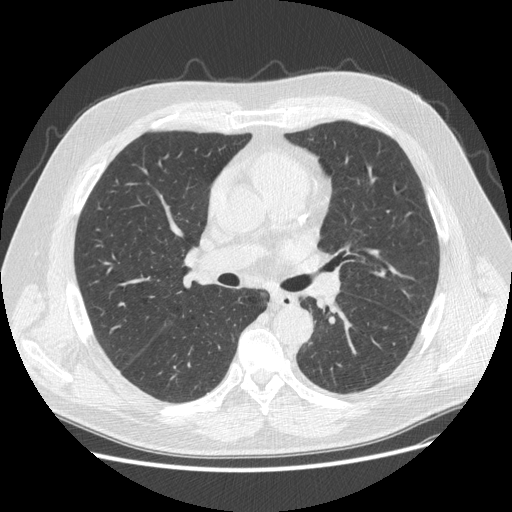
Chest CT, axial plane, 120 kVp, kernel STANDARD. Slice 279/481 from the bottom of the scan; thickness 1.25 mm; image width 380 mm.
No nodule of 3 mm or larger was outlined by any of the four readers on this slice.